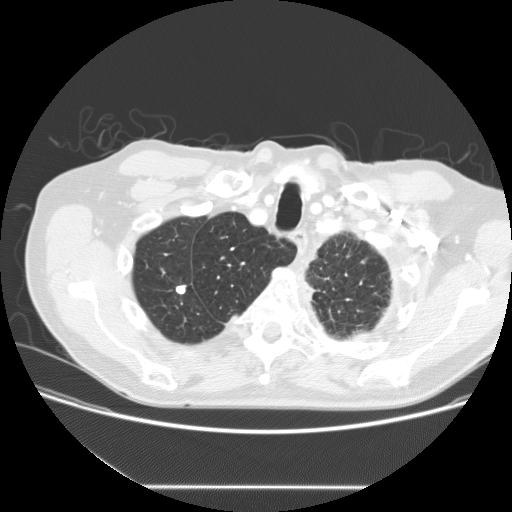
Axial chest CT slice 128 of 149 (counted from the lowest slice); tube voltage 120 kVp, convolution kernel STANDARD; slices 2.50 mm thick, image width 380 mm.
Pulmonary nodule outlined by all four readers; box left=175, top=284, right=187, bottom=296 (the union of the readers' outlines on this slice); longest diameter on this slice 8.0–9.6 mm across the four outlines. The readers' ratings, as ranges where they differ, for the whole nodule: texture 5/5 (solid), all four readers agreeing; margin from 4/5 to 5/5 (circumscribed) across the four readers; sphericity from 4/5 to 5/5 (round) across the four readers; calcification: solid calcification (three), absent (one); internal structure soft tissue from all four readers; subtlety from 4/5 to 5/5 across the four readers; malignancy likelihood from 1/5 to 3/5 across the four readers. Scale key (1–5): texture non-solid→solid, margin indistinct→circumscribed, sphericity linear→round, subtlety extremely subtle→obvious, malignancy likelihood highly unlikely→highly suspicious of cancer. Box edges are in pixels from the top-left corner of the image.